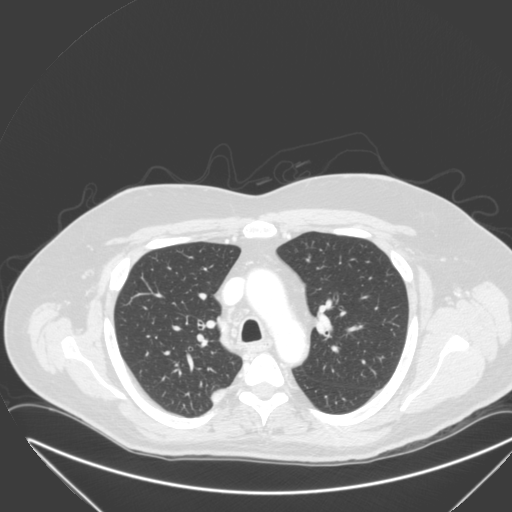
This is axial slice 223 of 315 (slice 1 is the lowest) of a chest CT; the image is 425 mm wide and the slice is 2.00 mm thick. Pulmonary nodule, outlined by one of the four readers. Box on this slice left=212, top=390, right=223, bottom=403, that reader's outline on this slice; longest diameter on this slice 13.6 mm. Ratings by that reader, for the whole nodule: texture 5/5 (solid); margin 4/5; sphericity 2/5; calcification absent; internal structure soft tissue; subtlety 5/5; malignancy likelihood 4/5. Scale key (1–5): texture non-solid→solid, margin indistinct→circumscribed, sphericity linear→round, subtlety extremely subtle→obvious, malignancy likelihood highly unlikely→highly suspicious of cancer. Box edges are in pixels from the top-left corner of the image.
Acquired at 120 kVp and reconstructed with the B kernel.